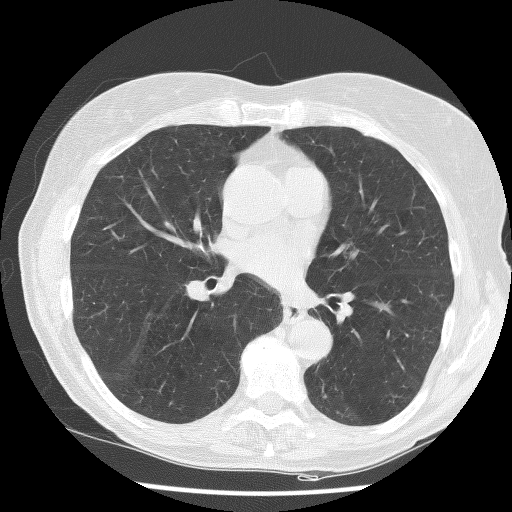
This is axial slice 62 of 122 (slice 1 is the lowest) of a chest CT; the image is 315 mm wide and the slice is 2.50 mm thick. Pulmonary nodule, outlined by one of the four readers. Box on this slice left=322, top=394, right=327, bottom=399, that reader's outline on this slice; longest diameter on this slice 3.9 mm. That reader's ratings, for the whole nodule: texture 5/5 (solid); margin 5/5 (circumscribed); sphericity 4/5; calcification absent; internal structure soft tissue; subtlety 3/5; malignancy likelihood 3/5. Scale key (1–5): texture non-solid→solid, margin indistinct→circumscribed, sphericity linear→round, subtlety extremely subtle→obvious, malignancy likelihood highly unlikely→highly suspicious of cancer. Box edges are in pixels from the top-left corner of the image.
Scan settings: 140 kVp, BONE reconstruction kernel.